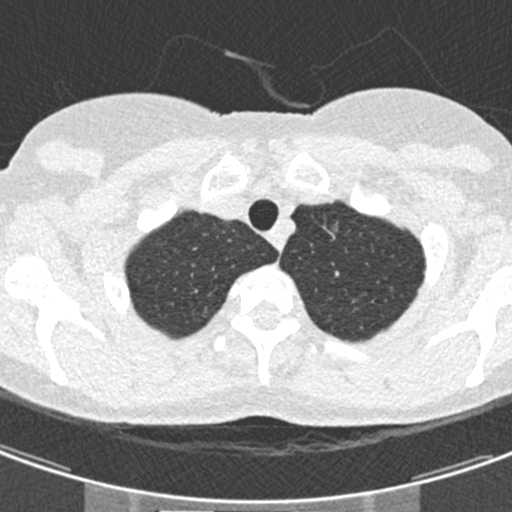
One axial slice (386 of 429, counting up from the lowest) of a chest CT acquired at 120 kVp with the B30f kernel; the image is 275 mm wide and the slice is 0.75 mm thick.
Pulmonary nodule at left=330, top=224, right=337, bottom=231 (box = that reader's outline on this slice), outlined by one of the four readers; longest diameter on this slice 5.0 mm. That reader's ratings, for the whole nodule: texture 1/5 (non-solid); margin 1/5 (indistinct); sphericity 4/5; calcification absent; internal structure soft tissue; subtlety 1/5; malignancy likelihood 3/5. Scale key (1–5): texture non-solid→solid, margin indistinct→circumscribed, sphericity linear→round, subtlety extremely subtle→obvious, malignancy likelihood highly unlikely→highly suspicious of cancer. Box edges are in pixels from the top-left corner of the image.